One axial slice (153 of 290, counting up from the lowest) of a chest CT acquired at 120 kVp with the D kernel; the image is 332 mm wide and the slice is 2.00 mm thick.
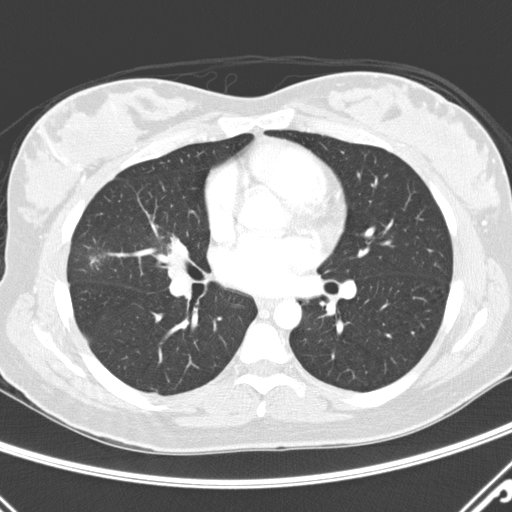
Pulmonary nodule, outlined by all four readers, two of them on this slice. Box on this slice left=90, top=253, right=105, bottom=265, the union of the readers' outlines on this slice; median longest diameter on this slice 8.8 mm (readers' outlines 6.0–11.5 mm). Median ratings and the readers' spread, for the whole nodule: median texture 4/5 (readers ranged 3/5 (part-solid) to 5/5 (solid)); margin 1.5/5 at the median of four readers, spread 1/5 (indistinct) to 3/5; median sphericity 3/5 (ovoid) (readers ranged 2/5 to 4/5); calcification absent, all four readers agreeing; internal structure soft tissue from all four readers; subtlety 5/5 from all four readers; malignancy likelihood 4/5 at the median of four readers, spread 3–5. Scale key (1–5): texture non-solid→solid, margin indistinct→circumscribed, sphericity linear→round, subtlety extremely subtle→obvious, malignancy likelihood highly unlikely→highly suspicious of cancer. Box edges are in pixels from the top-left corner of the image.